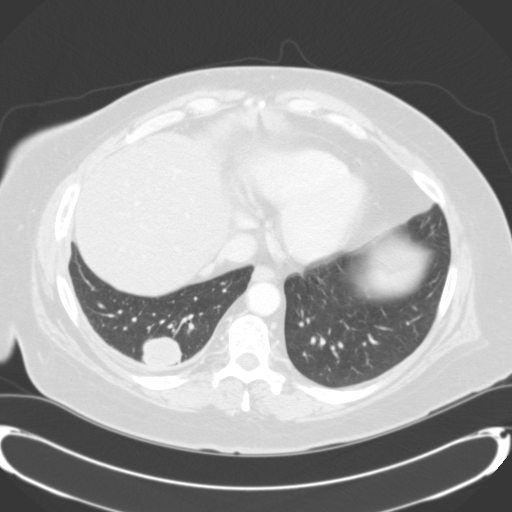
Axial slice 59 of 124 of a chest CT (slice 1 is the lowest), reconstructed with the B31f kernel at 120 kVp; 3.00 mm slice thickness and 391 mm image width.
Pulmonary nodule at left=142, top=337, right=182, bottom=367 (box = the union of the readers' outlines on this slice), outlined by three of the four readers; the three outlines give a longest diameter on this slice between 31.5 and 33.5 mm. The readers' ratings, as ranges where they differ, for the whole nodule: texture from 4/5 to 5/5 (solid) across the three readers; margin from 4/5 to 5/5 (circumscribed) across the three readers; sphericity 4/5 from all three readers; calcification absent from all three readers; internal structure soft tissue from all three readers; subtlety 5/5, all three readers agreeing; malignancy likelihood rated between 3 and 5 out of 5 by the three readers. Scale key (1–5): texture non-solid→solid, margin indistinct→circumscribed, sphericity linear→round, subtlety extremely subtle→obvious, malignancy likelihood highly unlikely→highly suspicious of cancer. Box edges are in pixels from the top-left corner of the image.